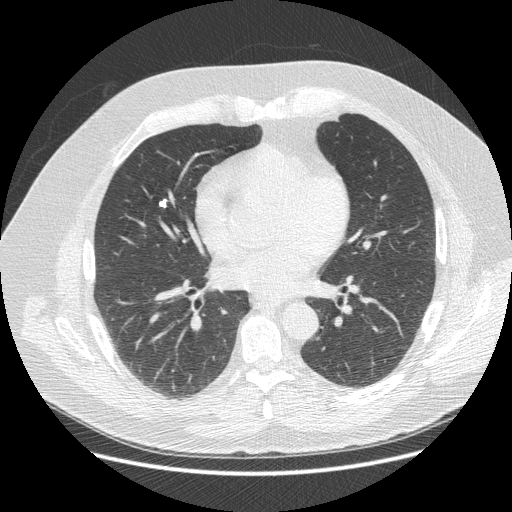
This is axial slice 244 of 477 (slice 1 is the lowest) of a chest CT; the image is 400 mm wide and the slice is 1.25 mm thick. Pulmonary nodule, outlined by all four readers. Box on this slice left=158, top=198, right=167, bottom=208, the union of the readers' outlines on this slice; longest diameter on this slice 5.0–8.5 mm across the four outlines. Ratings across the readers, for the whole nodule: texture from 4/5 to 5/5 (solid) across the four readers; margin from 4/5 to 5/5 (circumscribed) across the four readers; sphericity from 2/5 to 4/5 across the four readers; calcification: solid calcification (three), absent (one); internal structure soft tissue from all four readers; subtlety 5/5 from all four readers; malignancy likelihood from 1/5 to 4/5 across the four readers. Scale key (1–5): texture non-solid→solid, margin indistinct→circumscribed, sphericity linear→round, subtlety extremely subtle→obvious, malignancy likelihood highly unlikely→highly suspicious of cancer. Box edges are in pixels from the top-left corner of the image.
Scan settings: 120 kVp, STANDARD reconstruction kernel.